One axial slice (101 of 183, counting up from the lowest) of a chest CT acquired at 120 kVp with the B30f kernel; the image is 340 mm wide and the slice is 2.00 mm thick.
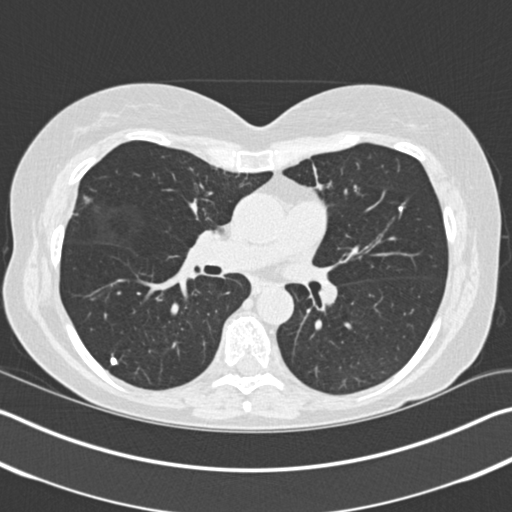
Two pulmonary nodules are outlined on this slice; from the image's left to its right: (1) Pulmonary nodule at left=110, top=357, right=117, bottom=365 (box = the union of the readers' outlines on this slice), outlined by three of the four readers; the three outlines give a longest diameter on this slice between 5.4 and 6.1 mm. The readers' ratings, as ranges where they differ, for the whole nodule: texture 5/5 (solid) from all three readers; margin 5/5 (circumscribed), all three readers agreeing; sphericity 5/5 (round), all three readers agreeing; calcification: solid calcification (two), absent (one); internal structure soft tissue, all three readers agreeing; subtlety rated between 4 and 5 out of 5 by the three readers; malignancy likelihood 1–3/5 (the readers disagree). (2) Pulmonary nodule at left=399, top=206, right=403, bottom=212 (box = that reader's outline on this slice), outlined by one of the four readers; longest diameter on this slice 4.5 mm. That reader's ratings, for the whole nodule: texture 5/5 (solid); margin 3/5; sphericity 4/5; calcification absent; internal structure soft tissue; subtlety 2/5; malignancy likelihood 1/5. Scale key (1–5): texture non-solid→solid, margin indistinct→circumscribed, sphericity linear→round, subtlety extremely subtle→obvious, malignancy likelihood highly unlikely→highly suspicious of cancer. Box edges are in pixels from the top-left corner of the image.